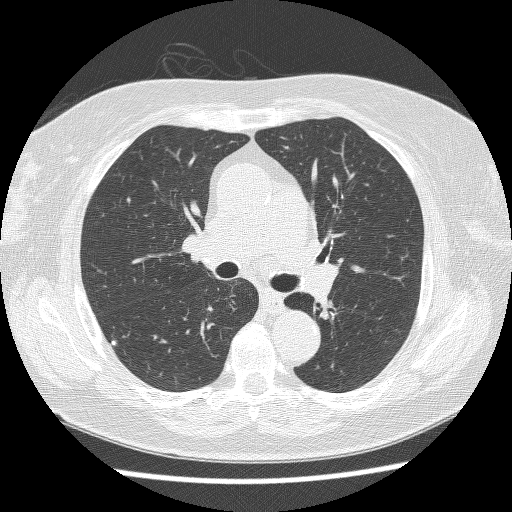
One axial slice (154 of 229, counting up from the lowest) of a chest CT acquired at 120 kVp with the BONE kernel; the image is 335 mm wide and the slice is 1.25 mm thick.
Pulmonary nodule, outlined by all four readers. Box on this slice left=110, top=339, right=116, bottom=346, the union of the readers' outlines on this slice; median longest diameter on this slice 4.0 mm (readers' outlines 3.5–5.3 mm). Median ratings and the readers' spread, for the whole nodule: texture 5/5 (solid) from all four readers; margin 5/5 (circumscribed) from all four readers; median sphericity 4.5/5 (readers ranged 4/5 to 5/5 (round)); calcification solid calcification, all four readers agreeing; internal structure soft tissue from all four readers; subtlety 4.5/5 at the median of four readers, spread 3–5; malignancy likelihood 1/5 from all four readers. Scale key (1–5): texture non-solid→solid, margin indistinct→circumscribed, sphericity linear→round, subtlety extremely subtle→obvious, malignancy likelihood highly unlikely→highly suspicious of cancer. Box edges are in pixels from the top-left corner of the image.